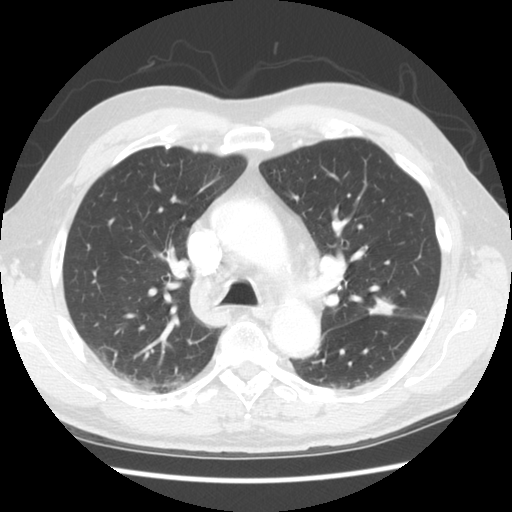
Axial slice 172 of 258 of a chest CT (slice 1 is the lowest), reconstructed with the STANDARD kernel at 120 kVp; 2.50 mm slice thickness and 340 mm image width.
Pulmonary nodule at left=365, top=295, right=397, bottom=316 (box = the union of the readers' outlines on this slice), outlined by all four readers; median longest diameter on this slice 18.5 mm (readers' outlines 17.7–21.3 mm). Ratings, median across the readers with their spread, for the whole nodule: texture 5/5 (solid), all four readers agreeing; median margin 3.5/5 (readers ranged 3/5 to 4/5); median sphericity 3/5 (ovoid) (readers ranged 2/5 to 4/5); calcification absent from all four readers; internal structure soft tissue from all four readers; subtlety 5/5 from all four readers; malignancy likelihood 5/5 at the median of four readers, spread 3–5. Scale key (1–5): texture non-solid→solid, margin indistinct→circumscribed, sphericity linear→round, subtlety extremely subtle→obvious, malignancy likelihood highly unlikely→highly suspicious of cancer. Box edges are in pixels from the top-left corner of the image.